Axial chest CT slice 40 of 95 (counted from the lowest slice); tube voltage 120 kVp, convolution kernel STANDARD; slices 2.50 mm thick, image width 440 mm.
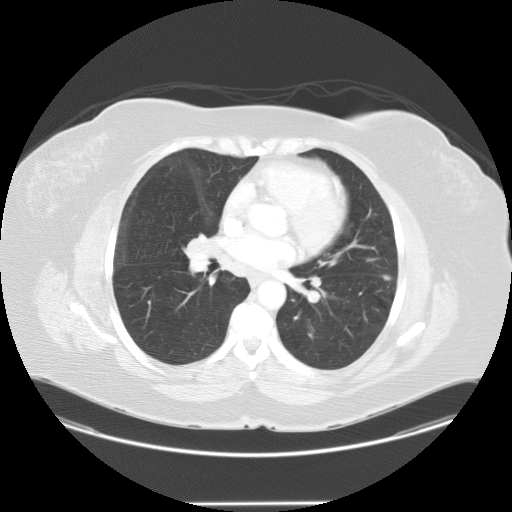
Pulmonary nodule outlined by all four readers; box left=382, top=274, right=391, bottom=281 (the union of the readers' outlines on this slice); median longest diameter on this slice 6.9 mm (readers' outlines 5.8–7.7 mm). Ratings, median across the readers with their spread, for the whole nodule: texture 5/5 (solid) from all four readers; median margin 4.5/5 (readers ranged 4/5 to 5/5 (circumscribed)); sphericity 4/5 at the median of four readers, spread 3/5 (ovoid) to 5/5 (round); calcification absent, all four readers agreeing; internal structure soft tissue, all four readers agreeing; subtlety 3.5/5 at the median of four readers, spread 2–4; malignancy likelihood 2.5/5 at the median of four readers, spread 2–3. Scale key (1–5): texture non-solid→solid, margin indistinct→circumscribed, sphericity linear→round, subtlety extremely subtle→obvious, malignancy likelihood highly unlikely→highly suspicious of cancer. Box edges are in pixels from the top-left corner of the image.